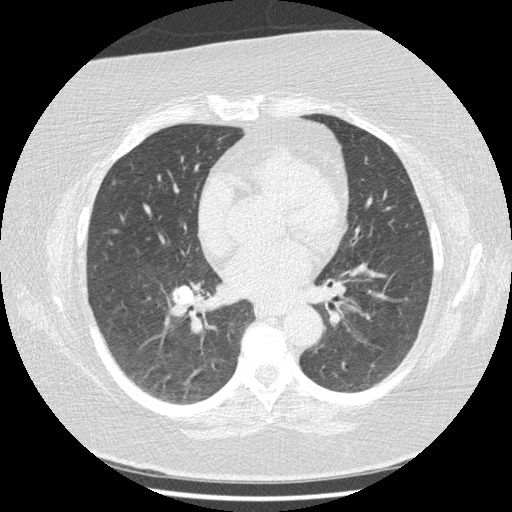
Slice 216/417 of a chest CT, counting up from the lowest; image width 360 mm, slice thickness 1.25 mm. Pulmonary nodule outlined by two of the four readers; box left=110, top=179, right=116, bottom=186 (the union of the readers' outlines on this slice); the two outlines give a longest diameter on this slice between 4.4 and 5.1 mm. The readers' ratings, as ranges where they differ, for the whole nodule: texture 5/5 (solid), both readers agreeing; margin 5/5 (circumscribed), both readers agreeing; sphericity 4/5, both readers agreeing; calcification absent, both readers agreeing; internal structure soft tissue from both readers; subtlety rated between 3 and 5 out of 5 by the two readers; malignancy likelihood from 2/5 to 3/5 across the two readers. Scale key (1–5): texture non-solid→solid, margin indistinct→circumscribed, sphericity linear→round, subtlety extremely subtle→obvious, malignancy likelihood highly unlikely→highly suspicious of cancer. Box edges are in pixels from the top-left corner of the image.
Acquired at 120 kVp and reconstructed with the STANDARD kernel.